Axial chest CT slice 124 of 270 (counted from the lowest slice); tube voltage 120 kVp, convolution kernel BONE; slices 1.25 mm thick, image width 360 mm.
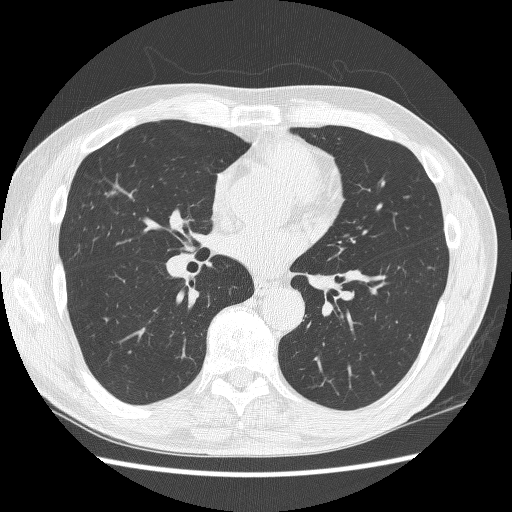
Pulmonary nodule outlined by all four readers, two of them on this slice; box left=107, top=191, right=116, bottom=196 (the union of the readers' outlines on this slice); the two outlines give a longest diameter on this slice between 6.0 and 7.2 mm. Ratings across the readers, for the whole nodule: texture 5/5 (solid), all four readers agreeing; margin from 3/5 to 5/5 (circumscribed) across the four readers; sphericity from 2/5 to 3/5 (ovoid) across the four readers; calcification split among the readers: solid calcification (two), absent (two); internal structure soft tissue, all four readers agreeing; subtlety from 3/5 to 5/5 across the four readers; malignancy likelihood 1–3/5 (the readers disagree). Scale key (1–5): texture non-solid→solid, margin indistinct→circumscribed, sphericity linear→round, subtlety extremely subtle→obvious, malignancy likelihood highly unlikely→highly suspicious of cancer. Box edges are in pixels from the top-left corner of the image.